Chest CT, axial plane, 120 kVp, kernel C. Slice 87/290 from the bottom of the scan; thickness 2.00 mm; image width 349 mm.
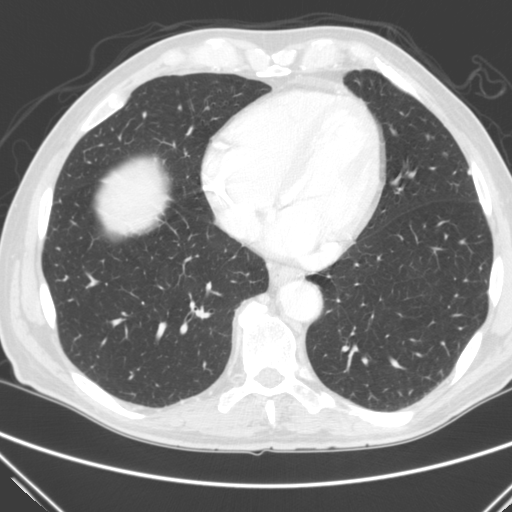
Pulmonary nodule, outlined by one of the four readers. Box on this slice left=467, top=169, right=471, bottom=175, that reader's outline on this slice; longest diameter on this slice 4.3 mm. Ratings by that reader, for the whole nodule: texture 5/5 (solid); margin 4/5; sphericity 4/5; calcification absent; internal structure soft tissue; subtlety 5/5; malignancy likelihood 3/5. Scale key (1–5): texture non-solid→solid, margin indistinct→circumscribed, sphericity linear→round, subtlety extremely subtle→obvious, malignancy likelihood highly unlikely→highly suspicious of cancer. Box edges are in pixels from the top-left corner of the image.